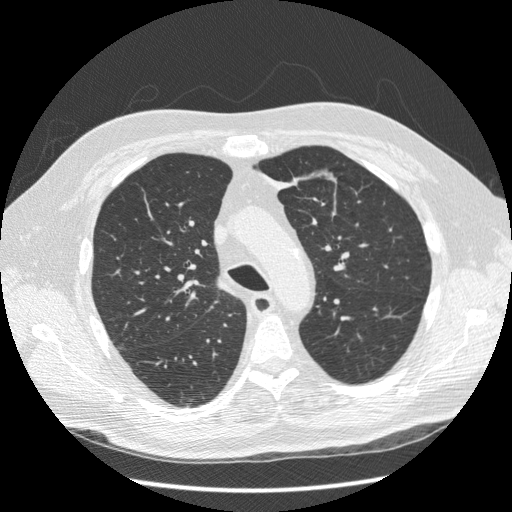
Chest CT, axial plane, 120 kVp, kernel STANDARD. Slice 142/216 from the bottom of the scan; thickness 1.25 mm; image width 360 mm.
None of the four readers outlined a nodule of 3 mm or more on this slice.